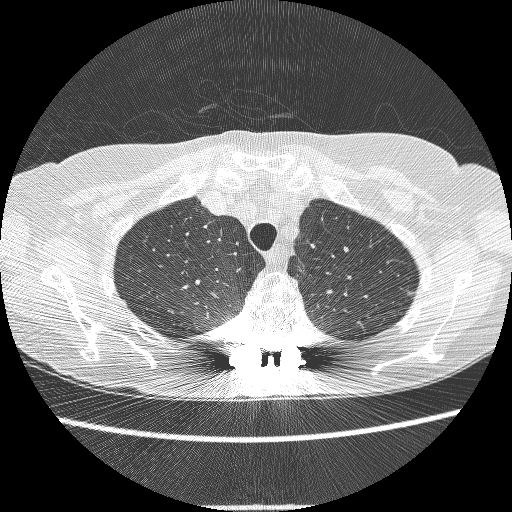
Chest CT, axial plane, 140 kVp, kernel BONE. Slice 232/274 from the bottom of the scan; thickness 1.25 mm; image width 315 mm.
Pulmonary nodule outlined by one of the four readers; box left=407, top=292, right=413, bottom=297 (that reader's outline on this slice); longest diameter on this slice 4.4 mm. That reader's ratings, for the whole nodule: texture 5/5 (solid); margin 5/5 (circumscribed); sphericity 4/5; calcification absent; internal structure soft tissue; subtlety 4/5; malignancy likelihood 2/5. Scale key (1–5): texture non-solid→solid, margin indistinct→circumscribed, sphericity linear→round, subtlety extremely subtle→obvious, malignancy likelihood highly unlikely→highly suspicious of cancer. Box edges are in pixels from the top-left corner of the image.